Axial slice 63 of 458 of a chest CT (slice 1 is the lowest), reconstructed with the STANDARD kernel at 120 kVp; 1.25 mm slice thickness and 320 mm image width.
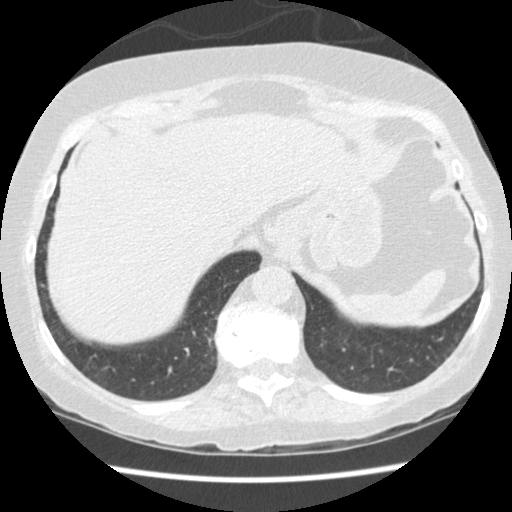
Pulmonary nodule outlined by one of the four readers; box left=40, top=283, right=46, bottom=288 (that reader's outline on this slice); longest diameter on this slice 4.2 mm. That reader's ratings, for the whole nodule: texture 5/5 (solid); margin 4/5; sphericity 3/5 (ovoid); calcification absent; internal structure soft tissue; subtlety 3/5; malignancy likelihood 1/5. Scale key (1–5): texture non-solid→solid, margin indistinct→circumscribed, sphericity linear→round, subtlety extremely subtle→obvious, malignancy likelihood highly unlikely→highly suspicious of cancer. Box edges are in pixels from the top-left corner of the image.